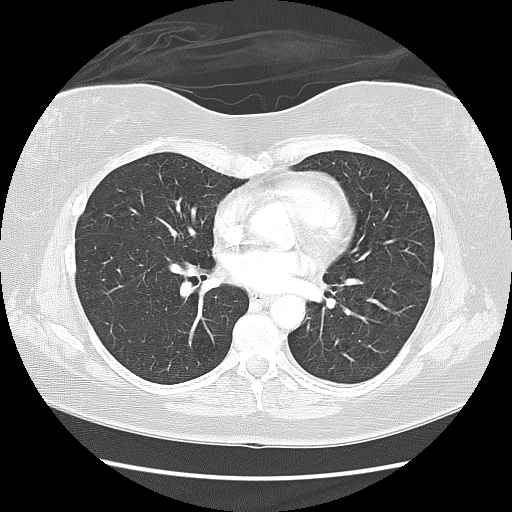
Axial chest CT slice 70 of 133 (counted from the lowest slice); 2.50 mm thick, image width 360 mm. No nodule 3 mm or larger was outlined here by any reader.
Acquired at 120 kVp and reconstructed with the LUNG kernel.